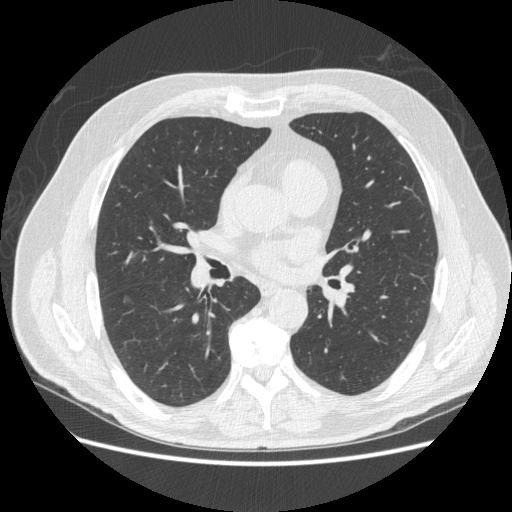
One axial slice (260 of 503, counting up from the lowest) of a chest CT acquired at 120 kVp with the STANDARD kernel; the image is 380 mm wide and the slice is 1.25 mm thick.
Pulmonary nodule, outlined by three of the four readers. Box on this slice left=123, top=295, right=134, bottom=305, the union of the readers' outlines on this slice; longest diameter on this slice 7.4 mm on average over the three outlines (5.7–9.5 mm). The readers' prevailing ratings and who disagreed, for the whole nodule: most readers (two of three) put texture at 1/5 (non-solid), others 4/5 (one); margin 2/5 by two of three readers; the rest gave 4/5 (one); most readers (two of three) put sphericity at 4/5, others 3/5 (ovoid) (one); calcification absent, all three readers agreeing; internal structure soft tissue, all three readers agreeing; subtlety split among the readers: 1/5 (one), 2/5 (one), 4/5 (one); malignancy likelihood 3/5 by two of three readers; the rest gave 4/5 (one). Scale key (1–5): texture non-solid→solid, margin indistinct→circumscribed, sphericity linear→round, subtlety extremely subtle→obvious, malignancy likelihood highly unlikely→highly suspicious of cancer. Box edges are in pixels from the top-left corner of the image.